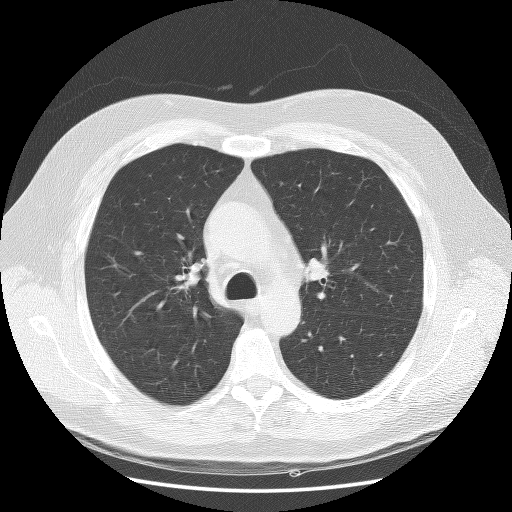
One axial slice (94 of 130, counting up from the lowest) of a chest CT acquired at 140 kVp with the BONE kernel; the image is 370 mm wide and the slice is 2.50 mm thick.
None of the four readers outlined a nodule of 3 mm or more on this slice.